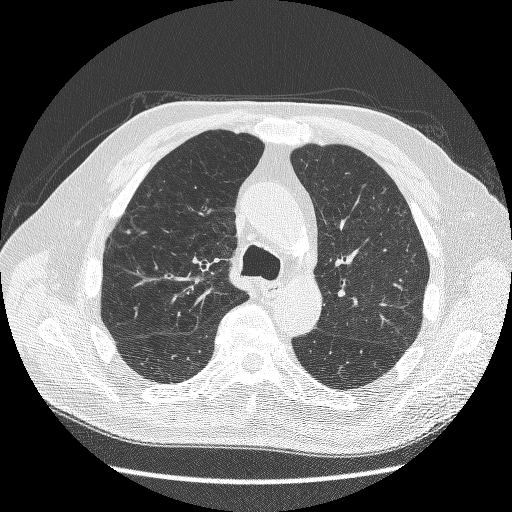
One axial slice (168 of 241, counting up from the lowest) of a chest CT acquired at 120 kVp with the BONE kernel; the image is 360 mm wide and the slice is 1.25 mm thick.
Pulmonary nodule, outlined by one of the four readers. Box on this slice left=125, top=228, right=132, bottom=234, that reader's outline on this slice; longest diameter on this slice 5.7 mm. Ratings by that reader, for the whole nodule: texture 5/5 (solid); margin 5/5 (circumscribed); sphericity 4/5; calcification absent; internal structure soft tissue; subtlety 3/5; malignancy likelihood 2/5. Scale key (1–5): texture non-solid→solid, margin indistinct→circumscribed, sphericity linear→round, subtlety extremely subtle→obvious, malignancy likelihood highly unlikely→highly suspicious of cancer. Box edges are in pixels from the top-left corner of the image.